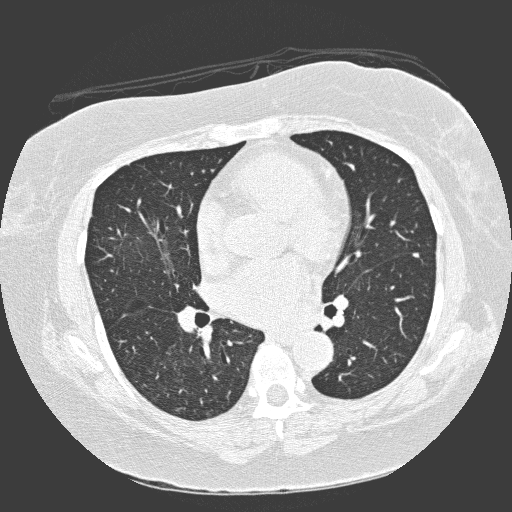
One axial slice (168 of 300, counting up from the lowest) of a chest CT acquired at 120 kVp with the D kernel; the image is 335 mm wide and the slice is 1.00 mm thick.
Pulmonary nodule outlined by all four readers; box left=411, top=253, right=419, bottom=258 (the union of the readers' outlines on this slice); longest diameter on this slice 4.2–5.9 mm across the four outlines. The readers' ratings, as ranges where they differ, for the whole nodule: texture 5/5 (solid), all four readers agreeing; margin from 4/5 to 5/5 (circumscribed) across the four readers; sphericity from 3/5 (ovoid) to 5/5 (round) across the four readers; calcification: absent (three), solid calcification (one); internal structure soft tissue from all four readers; subtlety rated between 3 and 5 out of 5 by the four readers; malignancy likelihood 1–3/5 (the readers disagree). Scale key (1–5): texture non-solid→solid, margin indistinct→circumscribed, sphericity linear→round, subtlety extremely subtle→obvious, malignancy likelihood highly unlikely→highly suspicious of cancer. Box edges are in pixels from the top-left corner of the image.